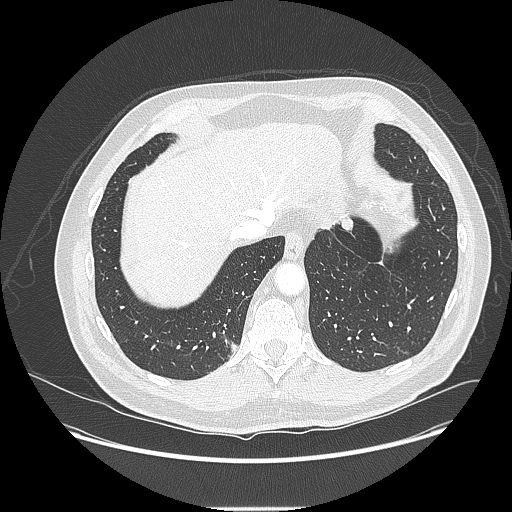
Axial chest CT slice 30 of 214 (counted from the lowest slice); 1.25 mm thick, image width 420 mm. Pulmonary nodule, outlined by all four readers. Box on this slice left=340, top=216, right=353, bottom=231, the union of the readers' outlines on this slice; median longest diameter on this slice 12.1 mm (readers' outlines 11.4–14.1 mm). Ratings, median across the readers with their spread, for the whole nodule: texture 5/5 (solid), all four readers agreeing; margin 5/5 (circumscribed) at the median of four readers, spread 4/5 to 5/5 (circumscribed); median sphericity 4.5/5 (readers ranged 3/5 (ovoid) to 5/5 (round)); calcification absent from all four readers; internal structure soft tissue, all four readers agreeing; median subtlety 4.5/5 (readers ranged 3–5); malignancy likelihood 3.5/5 at the median of four readers, spread 2–4. Scale key (1–5): texture non-solid→solid, margin indistinct→circumscribed, sphericity linear→round, subtlety extremely subtle→obvious, malignancy likelihood highly unlikely→highly suspicious of cancer. Box edges are in pixels from the top-left corner of the image.
Scan settings: 120 kVp, LUNG reconstruction kernel.